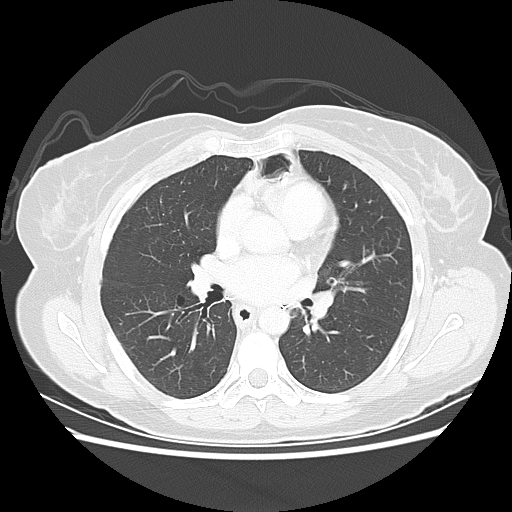
Slice 85/133 of a chest CT, counting up from the lowest; image width 360 mm, slice thickness 2.50 mm. None of the four readers outlined a nodule of 3 mm or more on this slice.
Acquired at 120 kVp and reconstructed with the LUNG kernel.